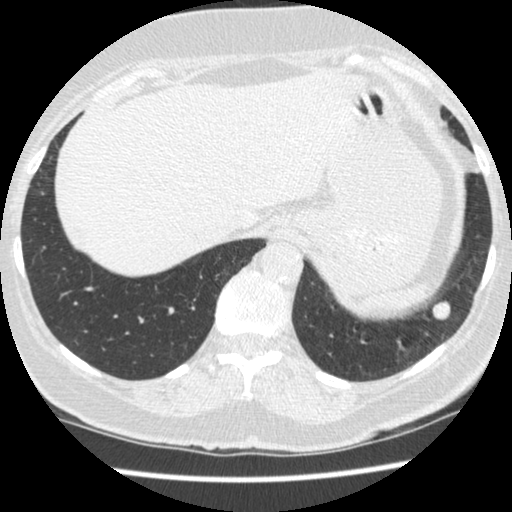
Axial slice 97 of 481 of a chest CT (slice 1 is the lowest), reconstructed with the STANDARD kernel at 120 kVp; 1.25 mm slice thickness and 310 mm image width.
Pulmonary nodule, outlined by all four readers. Box on this slice left=431, top=300, right=451, bottom=322, the union of the readers' outlines on this slice; median longest diameter on this slice 13.4 mm (readers' outlines 13.1–14.4 mm). Median ratings and the readers' spread, for the whole nodule: texture 5/5 (solid) from all four readers; margin 4.5/5 at the median of four readers, spread 4/5 to 5/5 (circumscribed); median sphericity 4/5 (readers ranged 4/5 to 5/5 (round)); calcification absent from all four readers; internal structure soft tissue, all four readers agreeing; subtlety 5/5 at the median of four readers, spread 4–5; malignancy likelihood 3.5/5 at the median of four readers, spread 2–5. Scale key (1–5): texture non-solid→solid, margin indistinct→circumscribed, sphericity linear→round, subtlety extremely subtle→obvious, malignancy likelihood highly unlikely→highly suspicious of cancer. Box edges are in pixels from the top-left corner of the image.